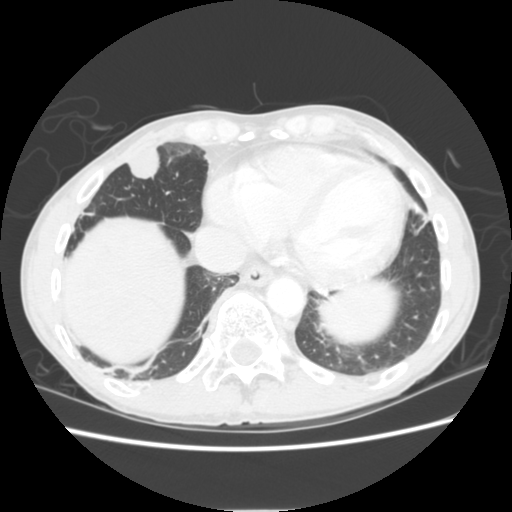
Chest CT, axial plane, 120 kVp, kernel STANDARD. Slice 57/255 from the bottom of the scan; thickness 2.50 mm; image width 340 mm.
Pulmonary nodule at left=125, top=145, right=161, bottom=180 (box = the union of the readers' outlines on this slice), outlined by all four readers; longest diameter on this slice 21.7–25.9 mm across the four outlines. Ratings across the readers, for the whole nodule: texture 5/5 (solid) from all four readers; margin from 4/5 to 5/5 (circumscribed) across the four readers; sphericity from 3/5 (ovoid) to 5/5 (round) across the four readers; calcification absent from all four readers; internal structure soft tissue, all four readers agreeing; subtlety 5/5, all four readers agreeing; malignancy likelihood from 3/5 to 5/5 across the four readers. Scale key (1–5): texture non-solid→solid, margin indistinct→circumscribed, sphericity linear→round, subtlety extremely subtle→obvious, malignancy likelihood highly unlikely→highly suspicious of cancer. Box edges are in pixels from the top-left corner of the image.